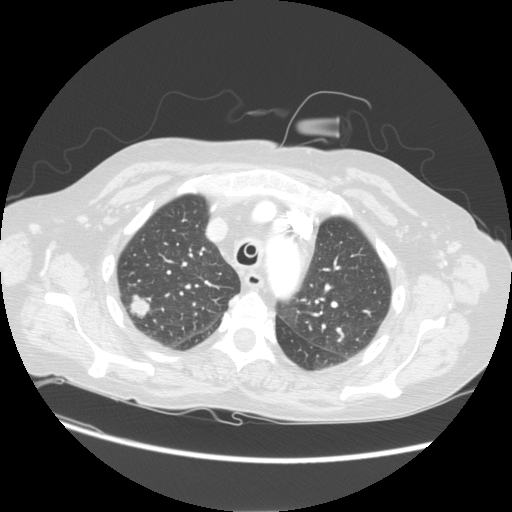
One axial slice (92 of 113, counting up from the lowest) of a chest CT acquired at 120 kVp with the STANDARD kernel; the image is 380 mm wide and the slice is 2.50 mm thick.
Pulmonary nodule, outlined by all four readers. Box on this slice left=127, top=293, right=151, bottom=319, the union of the readers' outlines on this slice; median longest diameter on this slice 19.7 mm (readers' outlines 18.6–20.4 mm). Median ratings and the readers' spread, for the whole nodule: texture 5/5 (solid) from all four readers; margin 4/5 at the median of four readers, spread 2/5 to 5/5 (circumscribed); sphericity 4.5/5 at the median of four readers, spread 3/5 (ovoid) to 5/5 (round); calcification absent, all four readers agreeing; internal structure soft tissue, all four readers agreeing; subtlety 5/5, all four readers agreeing; median malignancy likelihood 5/5 (readers ranged 3–5). Scale key (1–5): texture non-solid→solid, margin indistinct→circumscribed, sphericity linear→round, subtlety extremely subtle→obvious, malignancy likelihood highly unlikely→highly suspicious of cancer. Box edges are in pixels from the top-left corner of the image.